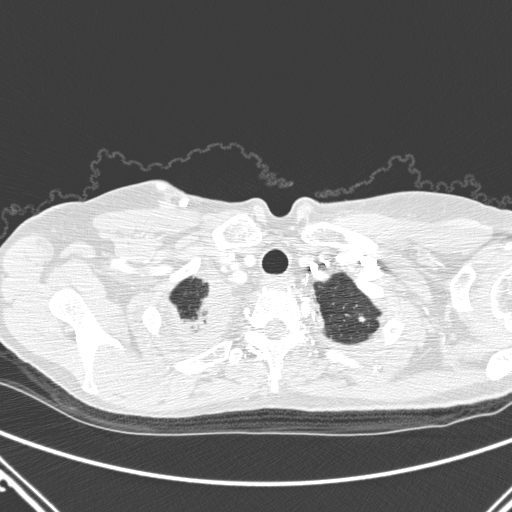
One axial slice (249 of 290, counting up from the lowest) of a chest CT acquired at 120 kVp with the D kernel; the image is 339 mm wide and the slice is 1.00 mm thick.
Pulmonary nodule outlined by three of the four readers; box left=358, top=316, right=366, bottom=324 (the union of the readers' outlines on this slice); median longest diameter on this slice 5.5 mm (readers' outlines 4.2–5.7 mm). Ratings, median across the readers with their spread, for the whole nodule: texture 5/5 (solid) from all three readers; margin 5/5 (circumscribed) from all three readers; sphericity 5/5 (round) from all three readers; calcification absent from all three readers; internal structure soft tissue, all three readers agreeing; subtlety 4/5 at the median of three readers, spread 4–5; malignancy likelihood 2/5 at the median of three readers, spread 2–3. Scale key (1–5): texture non-solid→solid, margin indistinct→circumscribed, sphericity linear→round, subtlety extremely subtle→obvious, malignancy likelihood highly unlikely→highly suspicious of cancer. Box edges are in pixels from the top-left corner of the image.